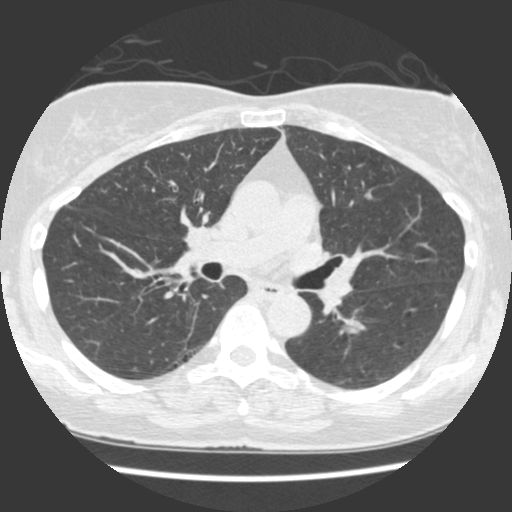
Axial slice 222 of 429 of a chest CT (slice 1 is the lowest), reconstructed with the STANDARD kernel at 120 kVp; 1.25 mm slice thickness and 300 mm image width.
Pulmonary nodule, outlined by two of the four readers. Box on this slice left=363, top=192, right=372, bottom=201, the union of the readers' outlines on this slice; longest diameter on this slice 5.7 mm on average over the two outlines (5.2–6.2 mm). The readers' prevailing ratings and who disagreed, for the whole nodule: texture 5/5 (solid) from both readers; margin split among the readers: 2/5 (one), 5/5 (circumscribed) (one); sphericity 4/5 from both readers; calcification absent from both readers; internal structure soft tissue from both readers; subtlety split among the readers: 2/5 (one), 4/5 (one); malignancy likelihood 2/5 from both readers. Scale key (1–5): texture non-solid→solid, margin indistinct→circumscribed, sphericity linear→round, subtlety extremely subtle→obvious, malignancy likelihood highly unlikely→highly suspicious of cancer. Box edges are in pixels from the top-left corner of the image.